Axial chest CT slice 186 of 238 (counted from the lowest slice); tube voltage 120 kVp, convolution kernel STANDARD; slices 1.25 mm thick, image width 340 mm.
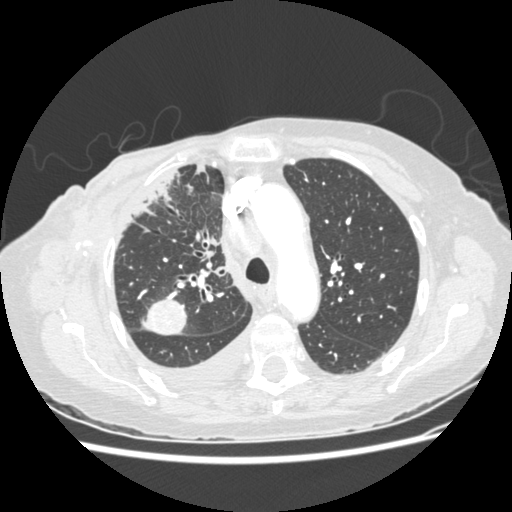
Pulmonary nodule outlined by two of the four readers; box left=142, top=300, right=187, bottom=335 (the union of the readers' outlines on this slice); longest diameter on this slice 29.3 mm on average over the two outlines (27.4–31.2 mm). Ratings, by the readers' most common answer with dissent counted, for the whole nodule: texture 5/5 (solid), both readers agreeing; margin split among the readers: 4/5 (one), 5/5 (circumscribed) (one); sphericity 4/5 from both readers; calcification absent from both readers; internal structure soft tissue from both readers; subtlety 5/5, both readers agreeing; malignancy likelihood split among the readers: 3/5 (one), 5/5 (one). Scale key (1–5): texture non-solid→solid, margin indistinct→circumscribed, sphericity linear→round, subtlety extremely subtle→obvious, malignancy likelihood highly unlikely→highly suspicious of cancer. Box edges are in pixels from the top-left corner of the image.